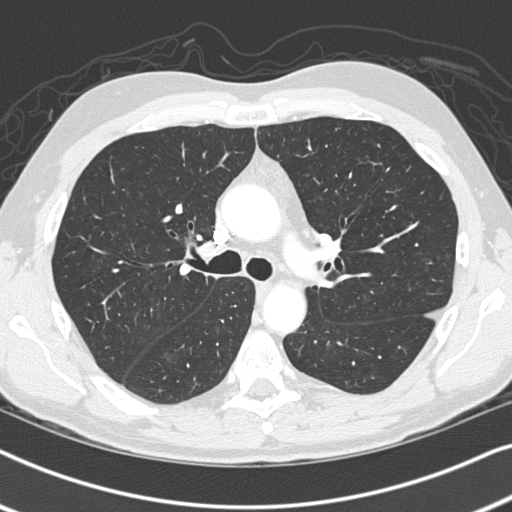
Slice 215/326 of a chest CT, counting up from the lowest; image width 330 mm, slice thickness 1.00 mm. Pulmonary nodule, outlined by all four readers, two of them on this slice. Box on this slice left=160, top=351, right=179, bottom=363, the union of the readers' outlines on this slice; longest diameter on this slice 11.0–11.3 mm across the two outlines. The readers' ratings, as ranges where they differ, for the whole nodule: texture 1/5 (non-solid) from all four readers; margin from 1/5 (indistinct) to 4/5 across the four readers; sphericity from 3/5 (ovoid) to 5/5 (round) across the four readers; calcification absent from all four readers; internal structure soft tissue, all four readers agreeing; subtlety from 1/5 to 4/5 across the four readers; malignancy likelihood 2–4/5 (the readers disagree). Scale key (1–5): texture non-solid→solid, margin indistinct→circumscribed, sphericity linear→round, subtlety extremely subtle→obvious, malignancy likelihood highly unlikely→highly suspicious of cancer. Box edges are in pixels from the top-left corner of the image.
Scan settings: 120 kVp, B45f reconstruction kernel.